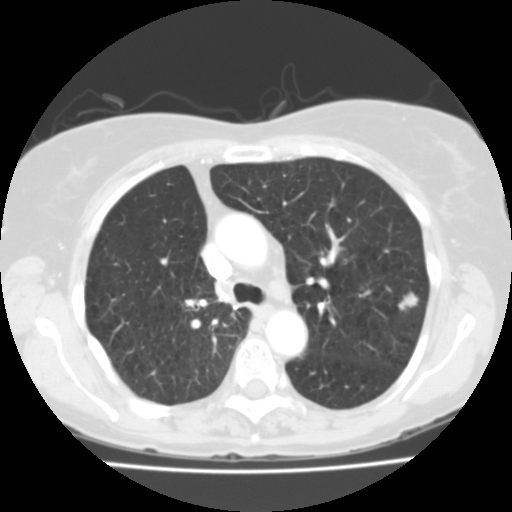
This is axial slice 72 of 112 (slice 1 is the lowest) of a chest CT; the image is 314 mm wide and the slice is 3.00 mm thick. Pulmonary nodule, outlined by all four readers. Box on this slice left=397, top=291, right=420, bottom=312, the union of the readers' outlines on this slice; longest diameter on this slice 13.9 mm on average over the four outlines (13.2–14.7 mm). The readers' prevailing ratings and who disagreed, for the whole nodule: texture split among the readers: 4/5 (two), 5/5 (solid) (two); margin 3/5 by three of four readers; the rest gave 2/5 (one); sphericity 3/5 (ovoid) by three of four readers; the rest gave 4/5 (one); calcification absent from all four readers; internal structure soft tissue, all four readers agreeing; most readers (three of four) put subtlety at 5/5, others 4/5 (one); malignancy likelihood 3/5 by two of four readers; the rest gave 4/5 (one), 5/5 (one). Scale key (1–5): texture non-solid→solid, margin indistinct→circumscribed, sphericity linear→round, subtlety extremely subtle→obvious, malignancy likelihood highly unlikely→highly suspicious of cancer. Box edges are in pixels from the top-left corner of the image.
Scan settings: 135 kVp, FC01 reconstruction kernel.